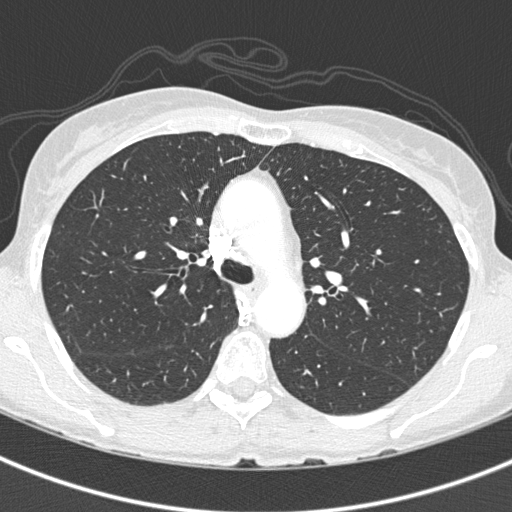
Axial chest CT slice 266 of 375 (counted from the lowest slice); tube voltage 120 kVp, convolution kernel B45f; slices 1.00 mm thick, image width 300 mm.
None of the four readers outlined a nodule of 3 mm or more on this slice.